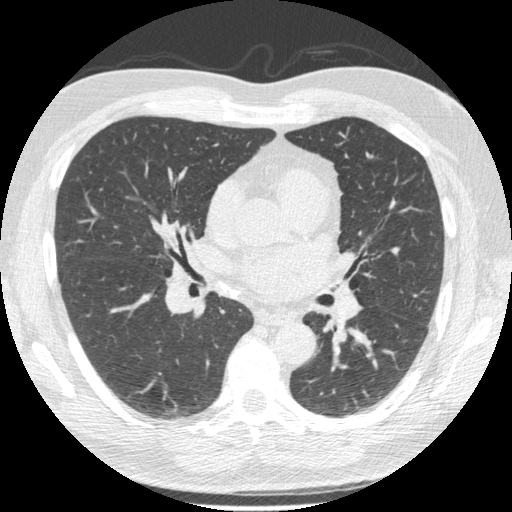
Axial chest CT slice 299 of 557 (counted from the lowest slice); tube voltage 120 kVp, convolution kernel STANDARD; slices 1.25 mm thick, image width 360 mm.
Pulmonary nodule at left=395, top=324, right=398, bottom=329 (box = the union of the readers' outlines on this slice), outlined by all four readers, three of them on this slice; longest diameter on this slice 3.3 mm on average over the three outlines (3.0–3.5 mm). The readers' prevailing ratings and who disagreed, for the whole nodule: texture 5/5 (solid) from all four readers; most readers (three of four) put margin at 5/5 (circumscribed), others 4/5 (one); sphericity 5/5 (round) by two of four readers; the rest gave 2/5 (one), 4/5 (one); calcification split among the readers: non-central calcification (two), solid calcification (two); internal structure soft tissue from all four readers; subtlety 5/5 by two of four readers; the rest gave 3/5 (one), 4/5 (one); malignancy likelihood 1/5 by three of four readers; the rest gave 2/5 (one). Scale key (1–5): texture non-solid→solid, margin indistinct→circumscribed, sphericity linear→round, subtlety extremely subtle→obvious, malignancy likelihood highly unlikely→highly suspicious of cancer. Box edges are in pixels from the top-left corner of the image.